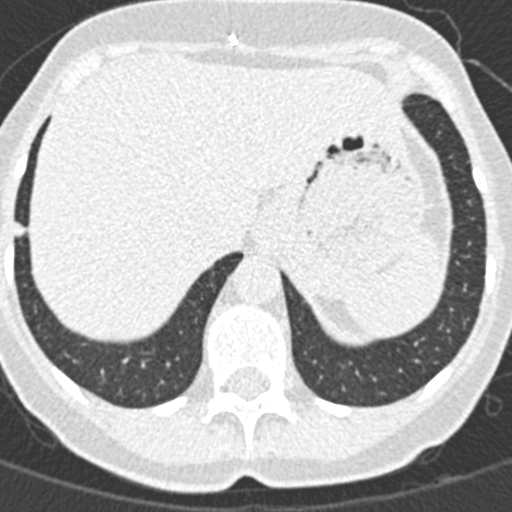
One axial slice (54 of 376, counting up from the lowest) of a chest CT acquired at 120 kVp with the B30f kernel; the image is 236 mm wide and the slice is 0.75 mm thick.
Pulmonary nodule at left=13, top=220, right=26, bottom=237 (box = the union of the readers' outlines on this slice), outlined by all four readers; longest diameter on this slice 7.6 mm on average over the four outlines (7.2–8.5 mm). The readers' prevailing ratings and who disagreed, for the whole nodule: most readers (three of four) put texture at 5/5 (solid), others 4/5 (one); margin split among the readers: 4/5 (two), 5/5 (circumscribed) (two); sphericity split among the readers: 3/5 (ovoid) (two), 4/5 (two); calcification absent, all four readers agreeing; internal structure soft tissue, all four readers agreeing; subtlety 5/5 by three of four readers; the rest gave 3/5 (one); malignancy likelihood 3/5 by two of four readers; the rest gave 2/5 (one), 4/5 (one). Scale key (1–5): texture non-solid→solid, margin indistinct→circumscribed, sphericity linear→round, subtlety extremely subtle→obvious, malignancy likelihood highly unlikely→highly suspicious of cancer. Box edges are in pixels from the top-left corner of the image.